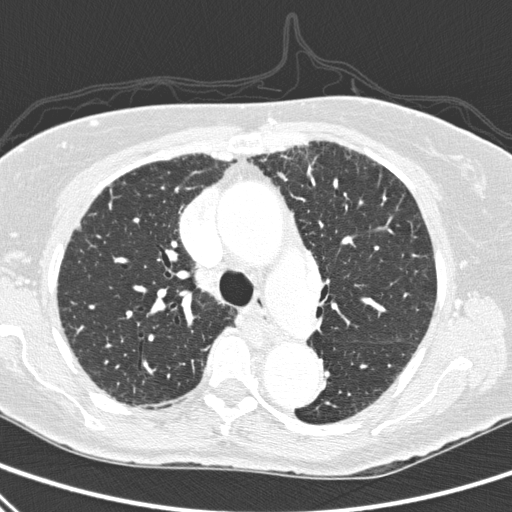
Slice 211/310 of a chest CT, counting up from the lowest; image width 329 mm, slice thickness 1.00 mm. Pulmonary nodule outlined by two of the four readers; box left=76, top=223, right=82, bottom=232 (the union of the readers' outlines on this slice); longest diameter on this slice 5.1 mm on average over the two outlines (4.7–5.5 mm). Ratings, by the readers' most common answer with dissent counted, for the whole nodule: texture 5/5 (solid), both readers agreeing; margin split among the readers: 4/5 (one), 5/5 (circumscribed) (one); sphericity split among the readers: 2/5 (one), 3/5 (ovoid) (one); calcification split among the readers: absent (one), non-central calcification (one); internal structure soft tissue, both readers agreeing; subtlety split among the readers: 4/5 (one), 5/5 (one); malignancy likelihood split among the readers: 1/5 (one), 3/5 (one). Scale key (1–5): texture non-solid→solid, margin indistinct→circumscribed, sphericity linear→round, subtlety extremely subtle→obvious, malignancy likelihood highly unlikely→highly suspicious of cancer. Box edges are in pixels from the top-left corner of the image.
Scan settings: 120 kVp, D reconstruction kernel.